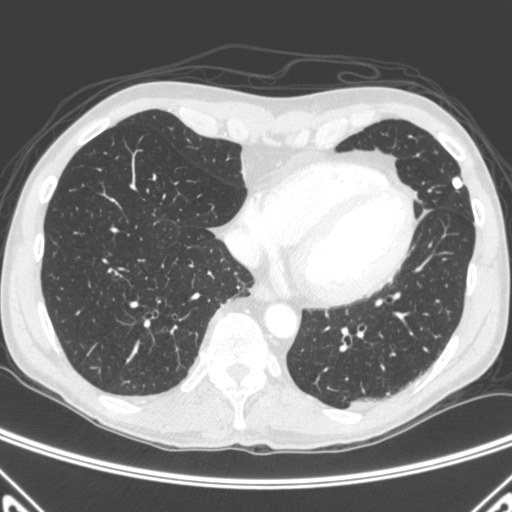
Slice 133/445 of a chest CT, counting up from the lowest; image width 346 mm, slice thickness 1.50 mm. Pulmonary nodule, outlined by all four readers. Box on this slice left=451, top=177, right=463, bottom=189, the union of the readers' outlines on this slice; longest diameter on this slice 8.5 mm on average over the four outlines (8.4–8.7 mm). The readers' prevailing ratings and who disagreed, for the whole nodule: most readers (three of four) put texture at 5/5 (solid), others 4/5 (one); margin 5/5 (circumscribed), all four readers agreeing; sphericity split among the readers: 4/5 (two), 5/5 (round) (two); calcification solid calcification by three of four readers, central calcification (one); internal structure soft tissue, all four readers agreeing; subtlety 5/5 from all four readers; malignancy likelihood 1/5, all four readers agreeing. Scale key (1–5): texture non-solid→solid, margin indistinct→circumscribed, sphericity linear→round, subtlety extremely subtle→obvious, malignancy likelihood highly unlikely→highly suspicious of cancer. Box edges are in pixels from the top-left corner of the image.
Tube voltage 120 kVp; convolution kernel C.